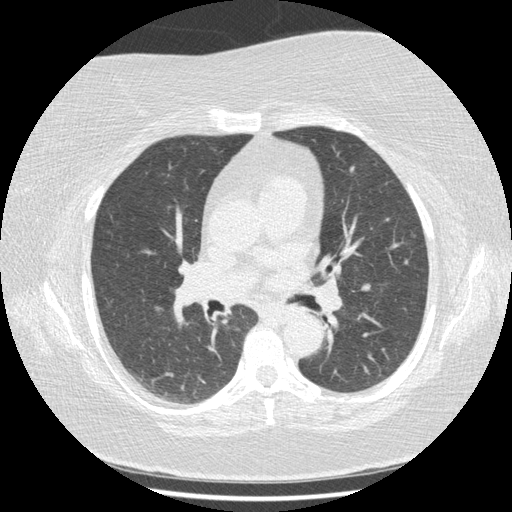
Axial chest CT slice 246 of 417 (counted from the lowest slice); 1.25 mm thick, image width 360 mm. Three pulmonary nodules on this slice, listed from the image's left to its right. (1) Pulmonary nodule, outlined by one of the four readers. Box on this slice left=155, top=307, right=160, bottom=312, that reader's outline on this slice; longest diameter on this slice 4.5 mm. That reader's ratings, for the whole nodule: texture 4/5; margin 2/5; sphericity 3/5 (ovoid); calcification absent; internal structure soft tissue; subtlety 5/5; malignancy likelihood 3/5. (2) Pulmonary nodule, outlined by all four readers. Box on this slice left=359, top=283, right=372, bottom=292, the union of the readers' outlines on this slice; median longest diameter on this slice 8.5 mm (readers' outlines 6.6–9.6 mm). Ratings, median across the readers with their spread, for the whole nodule: texture 5/5 (solid) from all four readers; median margin 4/5 (readers ranged 4/5 to 5/5 (circumscribed)); sphericity 3.5/5 at the median of four readers, spread 3/5 (ovoid) to 5/5 (round); calcification absent from all four readers; internal structure soft tissue, all four readers agreeing; subtlety 4.5/5 at the median of four readers, spread 4–5; malignancy likelihood 3/5 at the median of four readers, spread 3–4. (3) Pulmonary nodule, outlined by one of the four readers. Box on this slice left=411, top=234, right=415, bottom=238, that reader's outline on this slice; longest diameter on this slice 3.5 mm. Ratings by that reader, for the whole nodule: texture 4/5; margin 2/5; sphericity 4/5; calcification absent; internal structure soft tissue; subtlety 5/5; malignancy likelihood 3/5. Scale key (1–5): texture non-solid→solid, margin indistinct→circumscribed, sphericity linear→round, subtlety extremely subtle→obvious, malignancy likelihood highly unlikely→highly suspicious of cancer. Box edges are in pixels from the top-left corner of the image.
Scan settings: 120 kVp, STANDARD reconstruction kernel.